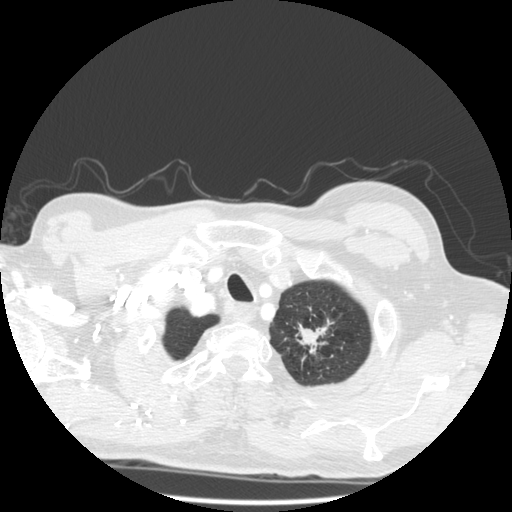
Axial chest CT slice 465 of 501 (counted from the lowest slice); tube voltage 140 kVp, convolution kernel STANDARD; slices 1.25 mm thick, image width 360 mm.
Pulmonary nodule at left=295, top=318, right=335, bottom=355 (box = the union of the readers' outlines on this slice), outlined by three of the four readers; longest diameter on this slice 18.6–30.2 mm across the three outlines. The readers' ratings, as ranges where they differ, for the whole nodule: texture from 4/5 to 5/5 (solid) across the three readers; margin from 1/5 (indistinct) to 5/5 (circumscribed) across the three readers; sphericity from 2/5 to 5/5 (round) across the three readers; calcification absent, all three readers agreeing; internal structure soft tissue, all three readers agreeing; subtlety 5/5, all three readers agreeing; malignancy likelihood rated between 4 and 5 out of 5 by the three readers. Scale key (1–5): texture non-solid→solid, margin indistinct→circumscribed, sphericity linear→round, subtlety extremely subtle→obvious, malignancy likelihood highly unlikely→highly suspicious of cancer. Box edges are in pixels from the top-left corner of the image.